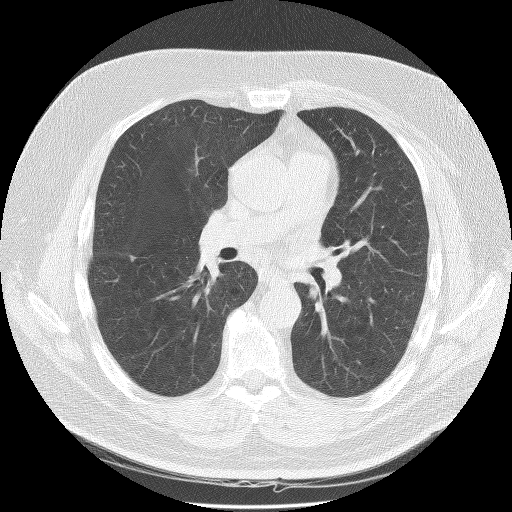
One axial slice (90 of 139, counting up from the lowest) of a chest CT acquired at 140 kVp with the BONE kernel; the image is 376 mm wide and the slice is 2.50 mm thick.
No nodule of 3 mm or larger was outlined by any of the four readers on this slice.